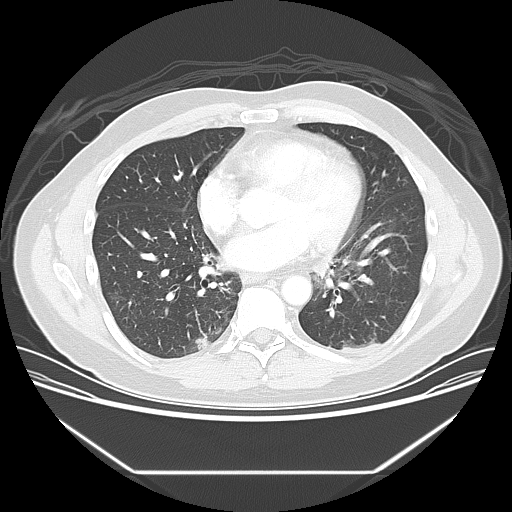
Axial slice 68 of 133 of a chest CT (slice 1 is the lowest), reconstructed with the LUNG kernel at 120 kVp; 2.50 mm slice thickness and 400 mm image width.
Pulmonary nodule, outlined by three of the four readers. Box on this slice left=194, top=334, right=212, bottom=351, the union of the readers' outlines on this slice; median longest diameter on this slice 13.6 mm (readers' outlines 12.2–14.1 mm). Median ratings and the readers' spread, for the whole nodule: median texture 4/5 (readers ranged 3/5 (part-solid) to 5/5 (solid)); margin 2/5 at the median of three readers, spread 2/5 to 4/5; median sphericity 3/5 (ovoid) (readers ranged 3/5 (ovoid) to 4/5); calcification absent from all three readers; internal structure soft tissue, all three readers agreeing; subtlety 4/5 at the median of three readers, spread 4–5; median malignancy likelihood 4/5 (readers ranged 3–4). Scale key (1–5): texture non-solid→solid, margin indistinct→circumscribed, sphericity linear→round, subtlety extremely subtle→obvious, malignancy likelihood highly unlikely→highly suspicious of cancer. Box edges are in pixels from the top-left corner of the image.